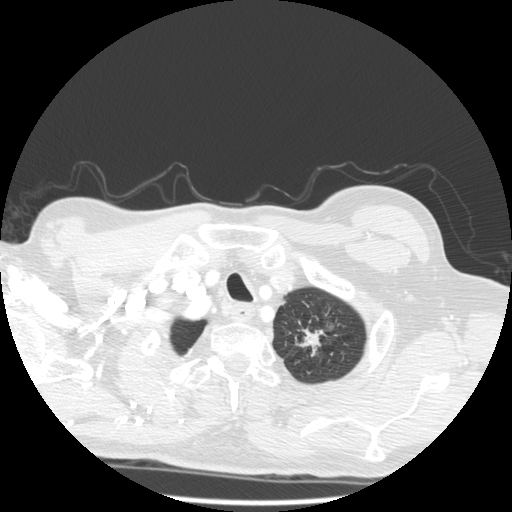
Axial chest CT slice 470 of 501 (counted from the lowest slice); tube voltage 140 kVp, convolution kernel STANDARD; slices 1.25 mm thick, image width 360 mm.
Pulmonary nodule at left=295, top=328, right=326, bottom=357 (box = the union of the readers' outlines on this slice), outlined by three of the four readers; longest diameter on this slice 16.6 mm on average over the three outlines (10.1–22.9 mm). Ratings, by the readers' most common answer with dissent counted, for the whole nodule: texture 5/5 (solid) by two of three readers; the rest gave 4/5 (one); margin split among the readers: 1/5 (indistinct) (one), 3/5 (one), 5/5 (circumscribed) (one); sphericity split among the readers: 2/5 (one), 3/5 (ovoid) (one), 5/5 (round) (one); calcification absent, all three readers agreeing; internal structure soft tissue, all three readers agreeing; subtlety 5/5 from all three readers; most readers (two of three) put malignancy likelihood at 5/5, others 4/5 (one). Scale key (1–5): texture non-solid→solid, margin indistinct→circumscribed, sphericity linear→round, subtlety extremely subtle→obvious, malignancy likelihood highly unlikely→highly suspicious of cancer. Box edges are in pixels from the top-left corner of the image.